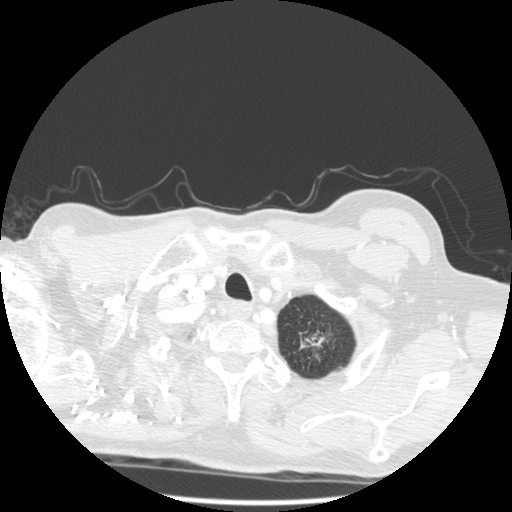
Chest CT, axial plane, 140 kVp, kernel STANDARD. Slice 478/501 from the bottom of the scan; thickness 1.25 mm; image width 360 mm.
Pulmonary nodule at left=300, top=337, right=324, bottom=348 (box = the union of the readers' outlines on this slice), outlined by three of the four readers, two of them on this slice; median longest diameter on this slice 14.8 mm (readers' outlines 12.8–16.7 mm). Ratings, median across the readers with their spread, for the whole nodule: texture 5/5 (solid) at the median of three readers, spread 4/5 to 5/5 (solid); median margin 3/5 (readers ranged 1/5 (indistinct) to 5/5 (circumscribed)); sphericity 3/5 (ovoid) at the median of three readers, spread 2/5 to 5/5 (round); calcification absent from all three readers; internal structure soft tissue from all three readers; subtlety 5/5, all three readers agreeing; malignancy likelihood 5/5 at the median of three readers, spread 4–5. Scale key (1–5): texture non-solid→solid, margin indistinct→circumscribed, sphericity linear→round, subtlety extremely subtle→obvious, malignancy likelihood highly unlikely→highly suspicious of cancer. Box edges are in pixels from the top-left corner of the image.